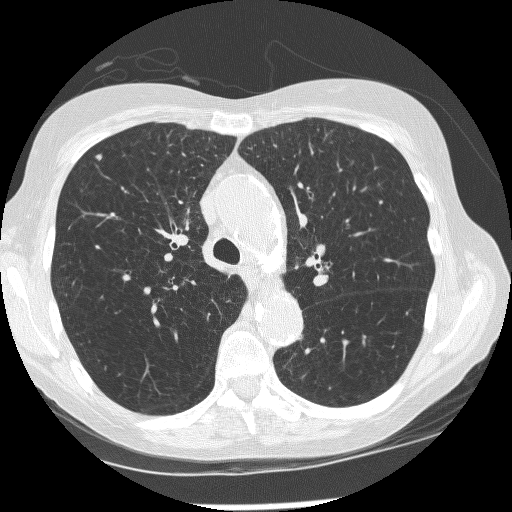
Axial chest CT slice 184 of 267 (counted from the lowest slice); 1.25 mm thick, image width 305 mm. Pulmonary nodule at left=94, top=153, right=103, bottom=161 (box = the union of the readers' outlines on this slice), outlined by three of the four readers; longest diameter on this slice 5.0 mm on average over the three outlines (4.3–6.1 mm). The readers' prevailing ratings and who disagreed, for the whole nodule: most readers (two of three) put texture at 5/5 (solid), others 4/5 (one); margin split among the readers: 3/5 (one), 4/5 (one), 5/5 (circumscribed) (one); sphericity 3/5 (ovoid) by two of three readers; the rest gave 4/5 (one); calcification absent, all three readers agreeing; internal structure soft tissue, all three readers agreeing; subtlety split among the readers: 2/5 (one), 4/5 (one), 5/5 (one); malignancy likelihood 3/5 by two of three readers; the rest gave 4/5 (one). Scale key (1–5): texture non-solid→solid, margin indistinct→circumscribed, sphericity linear→round, subtlety extremely subtle→obvious, malignancy likelihood highly unlikely→highly suspicious of cancer. Box edges are in pixels from the top-left corner of the image.
Scan settings: 120 kVp, BONE reconstruction kernel.